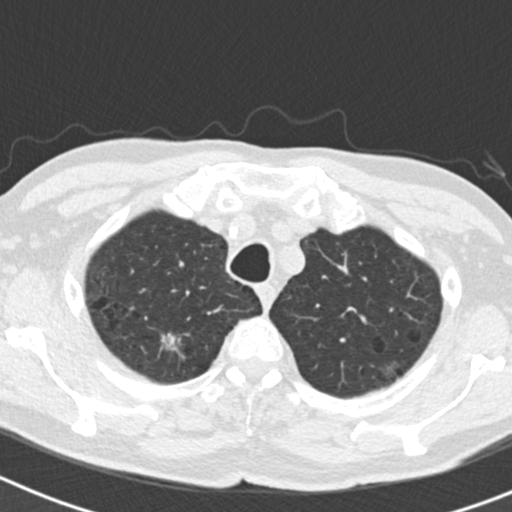
Axial slice 157 of 186 of a chest CT (slice 1 is the lowest), reconstructed with the B30f kernel at 120 kVp; 2.00 mm slice thickness and 300 mm image width.
Pulmonary nodule at left=162, top=334, right=180, bottom=349 (box = that reader's outline on this slice), outlined by one of the four readers; longest diameter on this slice 12.5 mm. Ratings by that reader, for the whole nodule: texture 3/5 (part-solid); margin 2/5; sphericity 4/5; calcification absent; internal structure soft tissue; subtlety 4/5; malignancy likelihood 3/5. Scale key (1–5): texture non-solid→solid, margin indistinct→circumscribed, sphericity linear→round, subtlety extremely subtle→obvious, malignancy likelihood highly unlikely→highly suspicious of cancer. Box edges are in pixels from the top-left corner of the image.